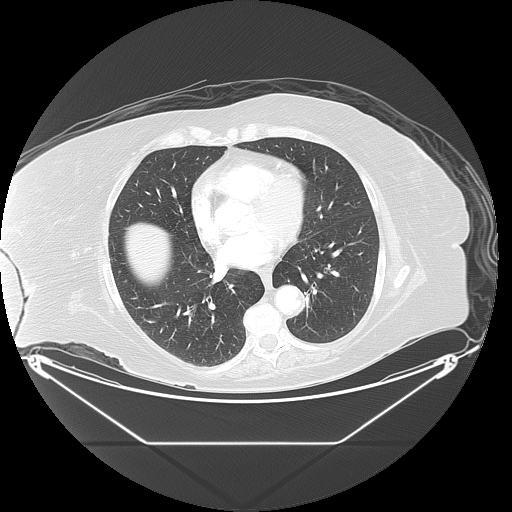
One axial slice (72 of 133, counting up from the lowest) of a chest CT acquired at 120 kVp with the LUNG kernel; the image is 500 mm wide and the slice is 2.50 mm thick.
No nodule of 3 mm or larger was outlined by any of the four readers on this slice.